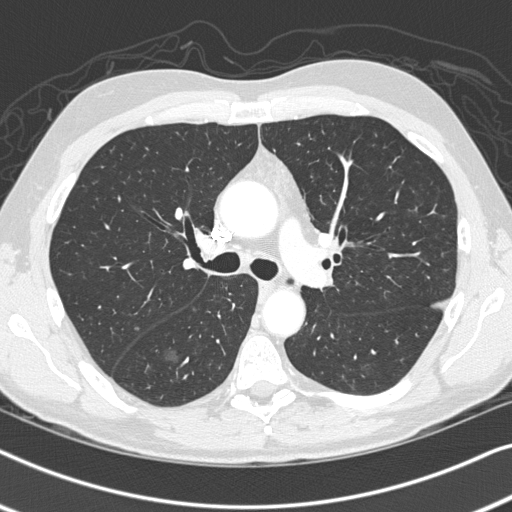
Axial chest CT slice 210 of 326 (counted from the lowest slice); 1.00 mm thick, image width 330 mm. Pulmonary nodule at left=162, top=346, right=181, bottom=364 (box = the union of the readers' outlines on this slice), outlined by all four readers; median longest diameter on this slice 11.9 mm (readers' outlines 10.5–13.4 mm). Median ratings and the readers' spread, for the whole nodule: texture 1/5 (non-solid) from all four readers; margin 2/5 at the median of four readers, spread 1/5 (indistinct) to 4/5; sphericity 4/5 at the median of four readers, spread 3/5 (ovoid) to 5/5 (round); calcification absent, all four readers agreeing; internal structure soft tissue from all four readers; subtlety 1/5 at the median of four readers, spread 1–4; median malignancy likelihood 3/5 (readers ranged 2–4). Scale key (1–5): texture non-solid→solid, margin indistinct→circumscribed, sphericity linear→round, subtlety extremely subtle→obvious, malignancy likelihood highly unlikely→highly suspicious of cancer. Box edges are in pixels from the top-left corner of the image.
Tube voltage 120 kVp; convolution kernel B45f.